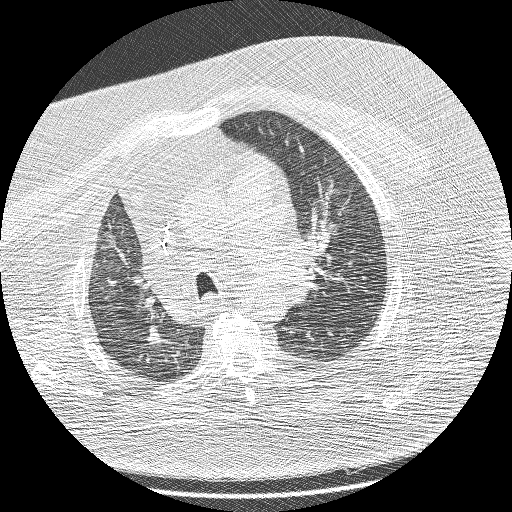
One axial slice (142 of 208, counting up from the lowest) of a chest CT acquired at 120 kVp with the BONE kernel; the image is 370 mm wide and the slice is 1.25 mm thick.
Pulmonary nodule at left=102, top=234, right=116, bottom=251 (box = the one reader's outline on this slice), outlined by all four readers, one of them on this slice; longest diameter on this slice 13.6 mm. The readers' ratings, as ranges where they differ, for the whole nodule: texture 5/5 (solid), all four readers agreeing; margin from 1/5 (indistinct) to 3/5 across the four readers; sphericity from 3/5 (ovoid) to 4/5 across the four readers; calcification absent, all four readers agreeing; internal structure soft tissue, all four readers agreeing; subtlety 5/5, all four readers agreeing; malignancy likelihood 5/5 from all four readers. Scale key (1–5): texture non-solid→solid, margin indistinct→circumscribed, sphericity linear→round, subtlety extremely subtle→obvious, malignancy likelihood highly unlikely→highly suspicious of cancer. Box edges are in pixels from the top-left corner of the image.